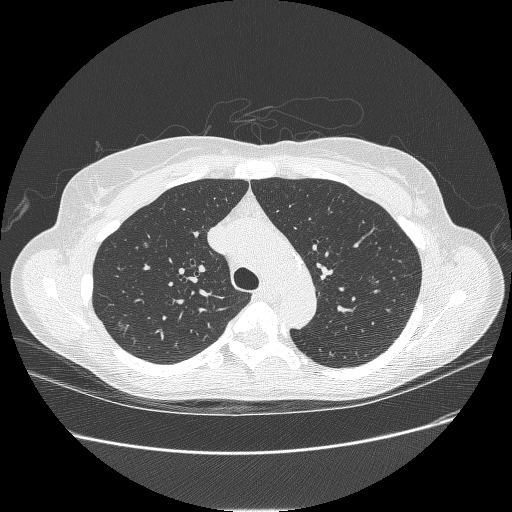
Chest CT, axial plane, 120 kVp, kernel BONE. Slice 183/238 from the bottom of the scan; thickness 1.25 mm; image width 360 mm.
Three pulmonary nodules are outlined on this slice; from the image's left to its right: (1) Pulmonary nodule at left=118, top=324, right=127, bottom=332 (box = the union of the readers' outlines on this slice), outlined by two of the four readers; the two outlines give a longest diameter on this slice of 6.0 mm. Ratings across the readers, for the whole nodule: texture 1/5 (non-solid) from both readers; margin 1/5 (indistinct), both readers agreeing; sphericity from 3/5 (ovoid) to 4/5 across the two readers; calcification absent from both readers; internal structure soft tissue from both readers; subtlety rated between 1 and 4 out of 5 by the two readers; malignancy likelihood 3–4/5 (the readers disagree). (2) Pulmonary nodule at left=142, top=242, right=148, bottom=248 (box = that reader's outline on this slice), outlined by one of the four readers; longest diameter on this slice 6.0 mm. Ratings by that reader, for the whole nodule: texture 3/5 (part-solid); margin 1/5 (indistinct); sphericity 4/5; calcification absent; internal structure soft tissue; subtlety 1/5; malignancy likelihood 4/5. (3) Pulmonary nodule at left=368, top=276, right=375, bottom=284 (box = the one reader's outline on this slice), outlined by all four readers, one of them on this slice; longest diameter on this slice 6.3 mm. Ratings, by the readers' most common answer with dissent counted, for the whole nodule: most readers (three of four) put texture at 1/5 (non-solid), others 3/5 (part-solid) (one); margin 1/5 (indistinct) by three of four readers; the rest gave 5/5 (circumscribed) (one); sphericity 4/5 by three of four readers; the rest gave 3/5 (ovoid) (one); calcification absent, all four readers agreeing; internal structure soft tissue, all four readers agreeing; subtlety 4/5 by two of four readers; the rest gave 3/5 (one), 5/5 (one); malignancy likelihood 4/5 by two of four readers; the rest gave 2/5 (one), 3/5 (one). Scale key (1–5): texture non-solid→solid, margin indistinct→circumscribed, sphericity linear→round, subtlety extremely subtle→obvious, malignancy likelihood highly unlikely→highly suspicious of cancer. Box edges are in pixels from the top-left corner of the image.